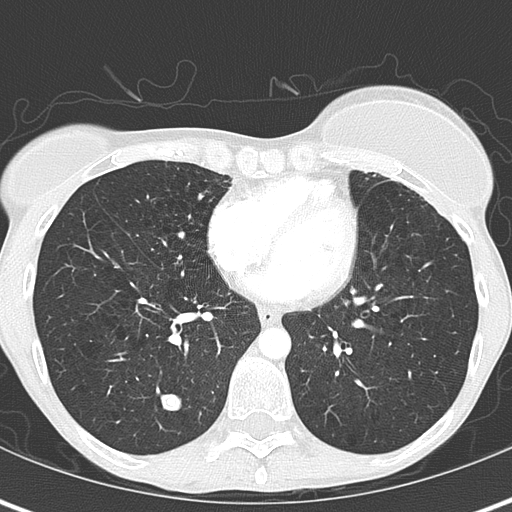
Axial slice 165 of 345 of a chest CT (slice 1 is the lowest), reconstructed with the B70f kernel at 120 kVp; 2.00 mm slice thickness and 277 mm image width.
Pulmonary nodule, outlined by all four readers. Box on this slice left=160, top=394, right=183, bottom=411, the union of the readers' outlines on this slice; median longest diameter on this slice 12.6 mm (readers' outlines 12.5–13.1 mm). Median ratings and the readers' spread, for the whole nodule: texture 5/5 (solid), all four readers agreeing; margin 5/5 (circumscribed), all four readers agreeing; sphericity 4/5 at the median of four readers, spread 3/5 (ovoid) to 5/5 (round); calcification split among the readers: laminated calcification (two), solid calcification (two); internal structure soft tissue from all four readers; subtlety 5/5 from all four readers; malignancy likelihood 1/5 from all four readers. Scale key (1–5): texture non-solid→solid, margin indistinct→circumscribed, sphericity linear→round, subtlety extremely subtle→obvious, malignancy likelihood highly unlikely→highly suspicious of cancer. Box edges are in pixels from the top-left corner of the image.